Axial slice 178 of 240 of a chest CT (slice 1 is the lowest), reconstructed with the BONE kernel at 120 kVp; 1.25 mm slice thickness and 290 mm image width.
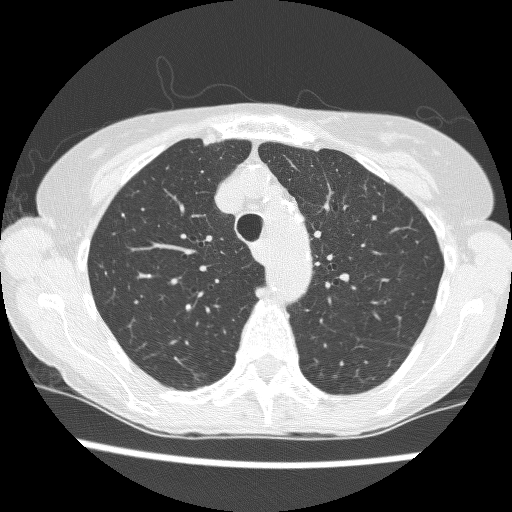
Pulmonary nodule outlined by one of the four readers; box left=186, top=304, right=191, bottom=311 (that reader's outline on this slice); longest diameter on this slice 4.3 mm. That reader's ratings, for the whole nodule: texture 5/5 (solid); margin 4/5; sphericity 4/5; calcification absent; internal structure soft tissue; subtlety 1/5; malignancy likelihood 3/5. Scale key (1–5): texture non-solid→solid, margin indistinct→circumscribed, sphericity linear→round, subtlety extremely subtle→obvious, malignancy likelihood highly unlikely→highly suspicious of cancer. Box edges are in pixels from the top-left corner of the image.